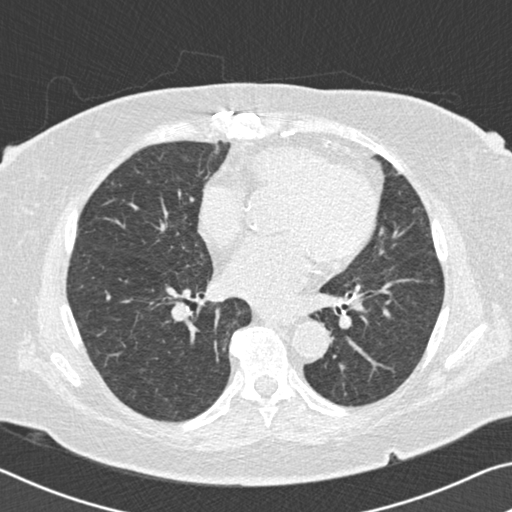
One axial slice (84 of 167, counting up from the lowest) of a chest CT acquired at 120 kVp with the B30f kernel; the image is 340 mm wide and the slice is 2.00 mm thick.
None of the four readers outlined a nodule of 3 mm or more on this slice.